Axial chest CT slice 212 of 290 (counted from the lowest slice); tube voltage 120 kVp, convolution kernel D; slices 2.00 mm thick, image width 332 mm.
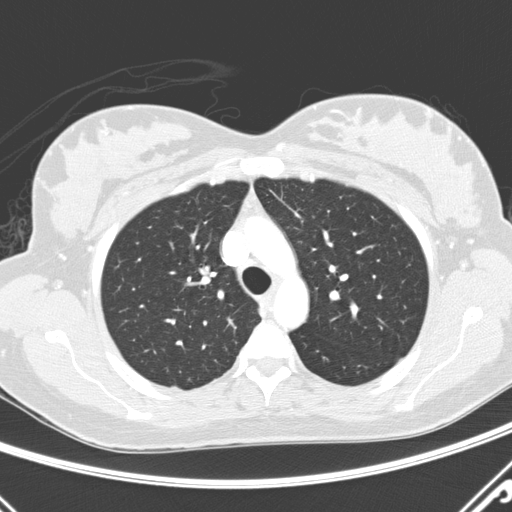
Pulmonary nodule at left=171, top=386, right=180, bottom=389 (box = that reader's outline on this slice), outlined by one of the four readers; longest diameter on this slice 6.2 mm. That reader's ratings, for the whole nodule: texture 4/5; margin 4/5; sphericity 4/5; calcification absent; internal structure soft tissue; subtlety 5/5; malignancy likelihood 3/5. Scale key (1–5): texture non-solid→solid, margin indistinct→circumscribed, sphericity linear→round, subtlety extremely subtle→obvious, malignancy likelihood highly unlikely→highly suspicious of cancer. Box edges are in pixels from the top-left corner of the image.